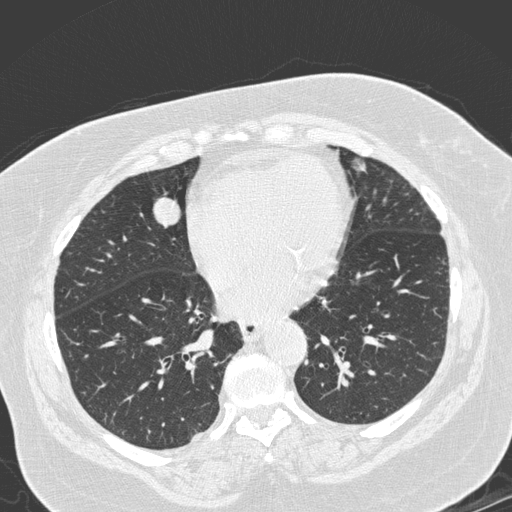
One axial slice (83 of 280, counting up from the lowest) of a chest CT acquired at 120 kVp with the D kernel; the image is 341 mm wide and the slice is 1.00 mm thick.
Pulmonary nodule outlined by all four readers; box left=151, top=196, right=181, bottom=228 (the union of the readers' outlines on this slice); median longest diameter on this slice 20.9 mm (readers' outlines 20.0–22.3 mm). Ratings, median across the readers with their spread, for the whole nodule: texture 5/5 (solid), all four readers agreeing; median margin 4.5/5 (readers ranged 4/5 to 5/5 (circumscribed)); median sphericity 4.5/5 (readers ranged 3/5 (ovoid) to 5/5 (round)); calcification absent from all four readers; internal structure soft tissue, all four readers agreeing; subtlety 5/5, all four readers agreeing; malignancy likelihood 4.5/5 at the median of four readers, spread 2–5. Scale key (1–5): texture non-solid→solid, margin indistinct→circumscribed, sphericity linear→round, subtlety extremely subtle→obvious, malignancy likelihood highly unlikely→highly suspicious of cancer. Box edges are in pixels from the top-left corner of the image.